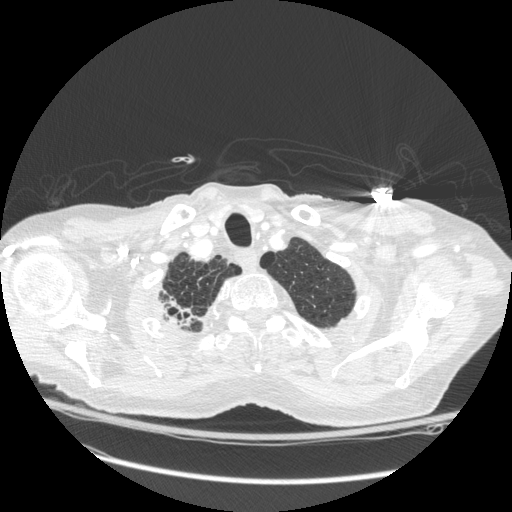
One axial slice (247 of 272, counting up from the lowest) of a chest CT acquired at 120 kVp with the STANDARD kernel; the image is 380 mm wide and the slice is 1.25 mm thick.
Pulmonary nodule at left=159, top=295, right=199, bottom=328 (box = the one reader's outline on this slice), outlined by all four readers, one of them on this slice; longest diameter on this slice 31.5 mm. Ratings, by the readers' most common answer with dissent counted, for the whole nodule: texture 5/5 (solid) from all four readers; margin 3/5 by three of four readers; the rest gave 5/5 (circumscribed) (one); most readers (three of four) put sphericity at 3/5 (ovoid), others 4/5 (one); calcification absent, all four readers agreeing; internal structure soft tissue, all four readers agreeing; subtlety 5/5 from all four readers; malignancy likelihood 5/5 by three of four readers; the rest gave 4/5 (one). Scale key (1–5): texture non-solid→solid, margin indistinct→circumscribed, sphericity linear→round, subtlety extremely subtle→obvious, malignancy likelihood highly unlikely→highly suspicious of cancer. Box edges are in pixels from the top-left corner of the image.